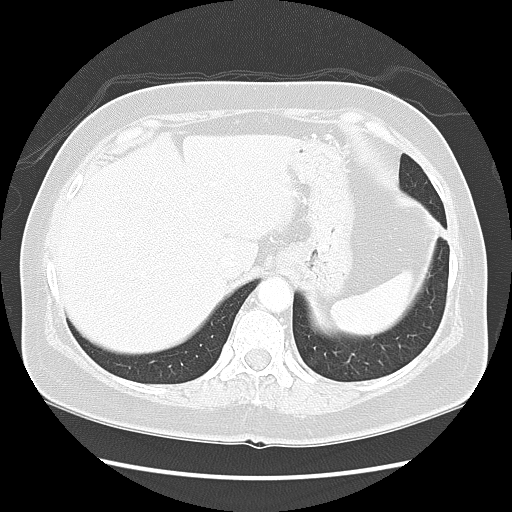
This is axial slice 36 of 133 (slice 1 is the lowest) of a chest CT; the image is 360 mm wide and the slice is 2.50 mm thick. Pulmonary nodule, outlined by all four readers, one of them on this slice. Box on this slice left=438, top=226, right=445, bottom=240, the one reader's outline on this slice; longest diameter on this slice 11.0 mm. The readers' ratings, as ranges where they differ, for the whole nodule: texture from 4/5 to 5/5 (solid) across the four readers; margin from 4/5 to 5/5 (circumscribed) across the four readers; sphericity from 3/5 (ovoid) to 5/5 (round) across the four readers; calcification absent from all four readers; internal structure soft tissue from all four readers; subtlety 4–5/5 (the readers disagree); malignancy likelihood rated between 4 and 5 out of 5 by the four readers. Scale key (1–5): texture non-solid→solid, margin indistinct→circumscribed, sphericity linear→round, subtlety extremely subtle→obvious, malignancy likelihood highly unlikely→highly suspicious of cancer. Box edges are in pixels from the top-left corner of the image.
Scan settings: 120 kVp, LUNG reconstruction kernel.